Chest CT, axial plane, 120 kVp, kernel STANDARD. Slice 31/133 from the bottom of the scan; thickness 2.50 mm; image width 360 mm.
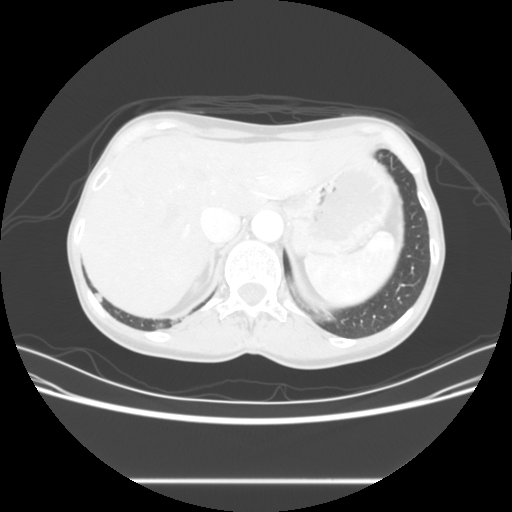
Pulmonary nodule at left=94, top=293, right=102, bottom=303 (box = the union of the readers' outlines on this slice), outlined by two of the four readers; the two outlines give a longest diameter on this slice between 7.2 and 8.0 mm. The readers' ratings, as ranges where they differ, for the whole nodule: texture 5/5 (solid), both readers agreeing; margin from 3/5 to 5/5 (circumscribed) across the two readers; sphericity from 2/5 to 3/5 (ovoid) across the two readers; calcification absent from both readers; internal structure soft tissue, both readers agreeing; subtlety 3/5, both readers agreeing; malignancy likelihood 1–3/5 (the readers disagree). Scale key (1–5): texture non-solid→solid, margin indistinct→circumscribed, sphericity linear→round, subtlety extremely subtle→obvious, malignancy likelihood highly unlikely→highly suspicious of cancer. Box edges are in pixels from the top-left corner of the image.